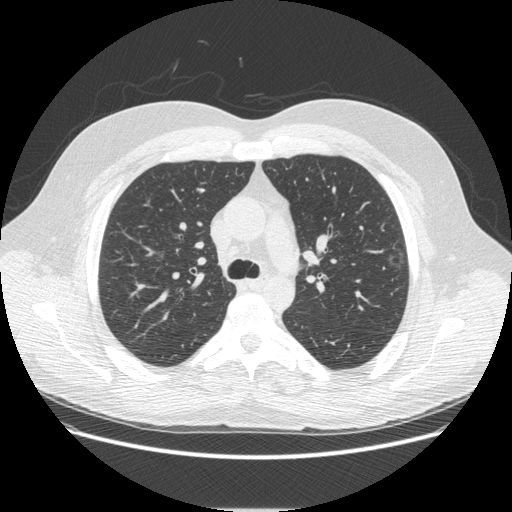
Axial chest CT slice 324 of 497 (counted from the lowest slice); tube voltage 120 kVp, convolution kernel STANDARD; slices 1.25 mm thick, image width 390 mm.
Pulmonary nodule outlined by all four readers; box left=389, top=248, right=405, bottom=271 (the union of the readers' outlines on this slice); the four outlines give a longest diameter on this slice between 13.0 and 17.7 mm. The readers' ratings, as ranges where they differ, for the whole nodule: texture from 1/5 (non-solid) to 3/5 (part-solid) across the four readers; margin from 2/5 to 4/5 across the four readers; sphericity from 3/5 (ovoid) to 5/5 (round) across the four readers; calcification absent, all four readers agreeing; internal structure split among the readers: air (two), soft tissue (two); subtlety from 1/5 to 5/5 across the four readers; malignancy likelihood from 1/5 to 5/5 across the four readers. Scale key (1–5): texture non-solid→solid, margin indistinct→circumscribed, sphericity linear→round, subtlety extremely subtle→obvious, malignancy likelihood highly unlikely→highly suspicious of cancer. Box edges are in pixels from the top-left corner of the image.